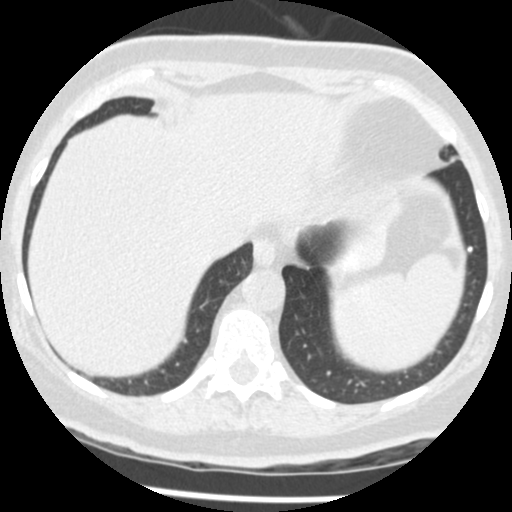
One axial slice (103 of 433, counting up from the lowest) of a chest CT acquired at 120 kVp with the STANDARD kernel; the image is 280 mm wide and the slice is 1.25 mm thick.
Pulmonary nodule outlined by two of the four readers; box left=467, top=246, right=473, bottom=253 (the union of the readers' outlines on this slice); median longest diameter on this slice 4.0 mm (readers' outlines 3.9–4.0 mm). Ratings, median across the readers with their spread, for the whole nodule: texture 5/5 (solid) from both readers; margin 5/5 (circumscribed) from both readers; sphericity 5/5 (round) from both readers; calcification solid calcification from both readers; internal structure soft tissue from both readers; subtlety 5/5, both readers agreeing; malignancy likelihood 1/5 from both readers. Scale key (1–5): texture non-solid→solid, margin indistinct→circumscribed, sphericity linear→round, subtlety extremely subtle→obvious, malignancy likelihood highly unlikely→highly suspicious of cancer. Box edges are in pixels from the top-left corner of the image.